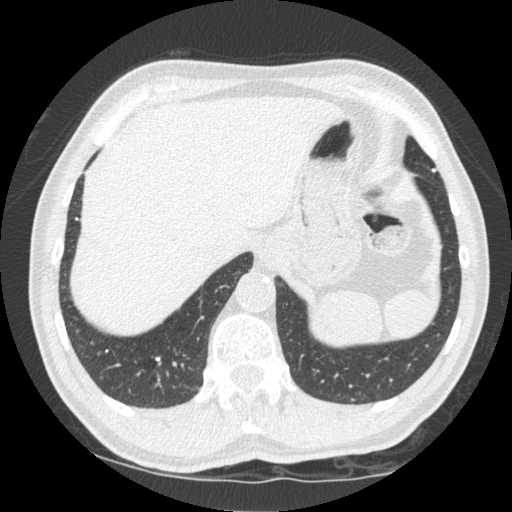
This is axial slice 96 of 535 (slice 1 is the lowest) of a chest CT; the image is 340 mm wide and the slice is 1.25 mm thick. Pulmonary nodule, outlined by all four readers. Box on this slice left=155, top=357, right=160, bottom=362, the union of the readers' outlines on this slice; the four outlines give a longest diameter on this slice between 2.4 and 3.4 mm. Ratings across the readers, for the whole nodule: texture 5/5 (solid), all four readers agreeing; margin 5/5 (circumscribed), all four readers agreeing; sphericity from 4/5 to 5/5 (round) across the four readers; calcification solid calcification from all four readers; internal structure soft tissue from all four readers; subtlety 4–5/5 (the readers disagree); malignancy likelihood 1/5 from all four readers. Scale key (1–5): texture non-solid→solid, margin indistinct→circumscribed, sphericity linear→round, subtlety extremely subtle→obvious, malignancy likelihood highly unlikely→highly suspicious of cancer. Box edges are in pixels from the top-left corner of the image.
Acquired at 120 kVp and reconstructed with the STANDARD kernel.